Axial slice 92 of 113 of a chest CT (slice 1 is the lowest), reconstructed with the STANDARD kernel at 120 kVp; 2.50 mm slice thickness and 360 mm image width.
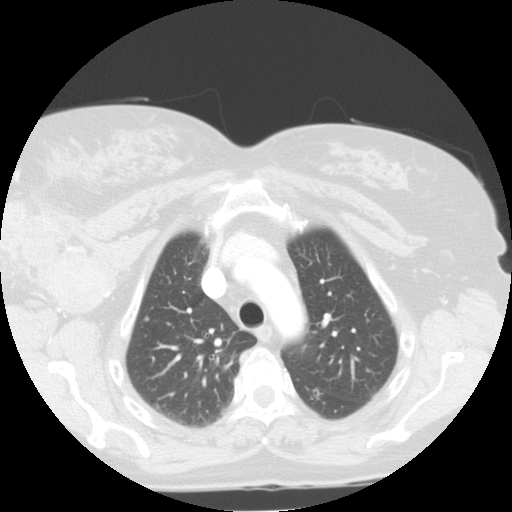
Two pulmonary nodules are outlined on this slice; from the image's left to its right: (1) Pulmonary nodule outlined by two of the four readers; box left=145, top=316, right=149, bottom=321 (the union of the readers' outlines on this slice); longest diameter on this slice 3.3 mm on average over the two outlines (2.5–4.1 mm). Ratings, by the readers' most common answer with dissent counted, for the whole nodule: texture 5/5 (solid), both readers agreeing; margin split among the readers: 4/5 (one), 5/5 (circumscribed) (one); sphericity split among the readers: 4/5 (one), 5/5 (round) (one); calcification absent from both readers; internal structure soft tissue, both readers agreeing; subtlety split among the readers: 2/5 (one), 5/5 (one); malignancy likelihood split among the readers: 2/5 (one), 3/5 (one). (2) Pulmonary nodule at left=312, top=389, right=320, bottom=396 (box = that reader's outline on this slice), outlined by one of the four readers; longest diameter on this slice 7.5 mm. Ratings by that reader, for the whole nodule: texture 5/5 (solid); margin 5/5 (circumscribed); sphericity 3/5 (ovoid); calcification absent; internal structure soft tissue; subtlety 3/5; malignancy likelihood 2/5. Scale key (1–5): texture non-solid→solid, margin indistinct→circumscribed, sphericity linear→round, subtlety extremely subtle→obvious, malignancy likelihood highly unlikely→highly suspicious of cancer. Box edges are in pixels from the top-left corner of the image.